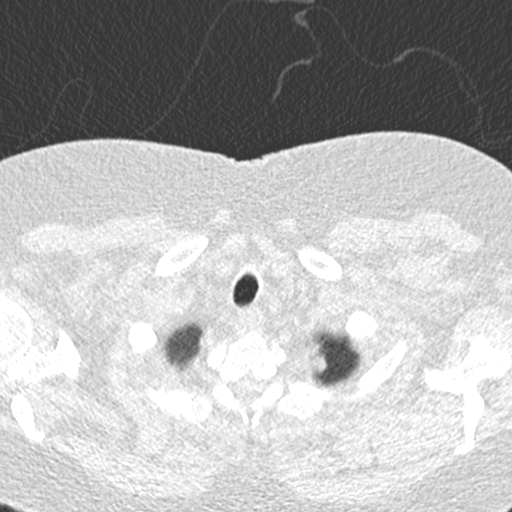
Axial chest CT slice 402 of 423 (counted from the lowest slice); tube voltage 120 kVp, convolution kernel B30f; slices 0.75 mm thick, image width 266 mm.
Pulmonary nodule outlined by one of the four readers; box left=317, top=357, right=327, bottom=373 (that reader's outline on this slice); longest diameter on this slice 8.9 mm. That reader's ratings, for the whole nodule: texture 5/5 (solid); margin 4/5; sphericity 4/5; calcification absent; internal structure soft tissue; subtlety 5/5; malignancy likelihood 3/5. Scale key (1–5): texture non-solid→solid, margin indistinct→circumscribed, sphericity linear→round, subtlety extremely subtle→obvious, malignancy likelihood highly unlikely→highly suspicious of cancer. Box edges are in pixels from the top-left corner of the image.